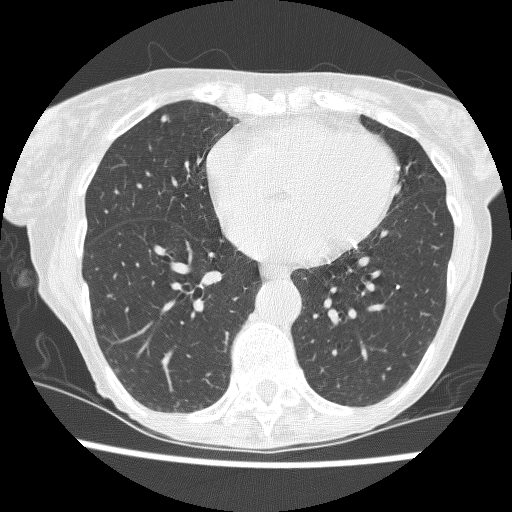
Axial slice 100 of 240 of a chest CT (slice 1 is the lowest), reconstructed with the BONE kernel at 120 kVp; 1.25 mm slice thickness and 290 mm image width.
Pulmonary nodule outlined by all four readers; box left=161, top=115, right=171, bottom=123 (the union of the readers' outlines on this slice); longest diameter on this slice 5.3 mm on average over the four outlines (4.9–6.1 mm). The readers' prevailing ratings and who disagreed, for the whole nodule: texture 4/5 by three of four readers; the rest gave 5/5 (solid) (one); margin 4/5 by three of four readers; the rest gave 2/5 (one); sphericity 3/5 (ovoid) by two of four readers; the rest gave 4/5 (one), 5/5 (round) (one); calcification absent, all four readers agreeing; internal structure soft tissue from all four readers; subtlety split among the readers: 3/5 (two), 4/5 (two); malignancy likelihood 3/5 by two of four readers; the rest gave 2/5 (one), 4/5 (one). Scale key (1–5): texture non-solid→solid, margin indistinct→circumscribed, sphericity linear→round, subtlety extremely subtle→obvious, malignancy likelihood highly unlikely→highly suspicious of cancer. Box edges are in pixels from the top-left corner of the image.